One axial slice (335 of 445, counting up from the lowest) of a chest CT acquired at 120 kVp with the STANDARD kernel; the image is 330 mm wide and the slice is 1.25 mm thick.
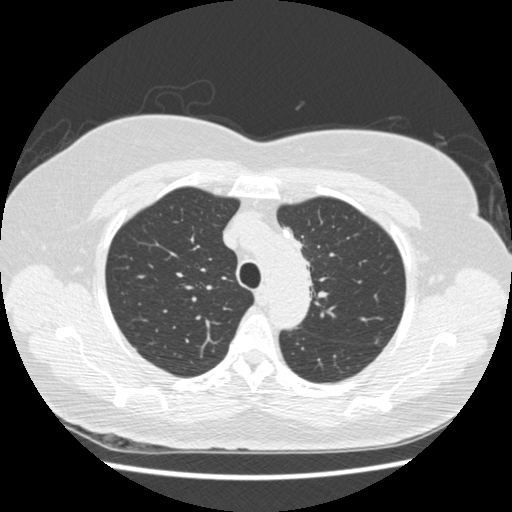
Pulmonary nodule at left=374, top=337, right=380, bottom=345 (box = the union of the readers' outlines on this slice), outlined by all four readers, three of them on this slice; longest diameter on this slice 2.0–5.5 mm across the three outlines. The readers' ratings, as ranges where they differ, for the whole nodule: texture from 1/5 (non-solid) to 4/5 across the four readers; margin from 2/5 to 5/5 (circumscribed) across the four readers; sphericity from 3/5 (ovoid) to 5/5 (round) across the four readers; calcification absent from all four readers; internal structure soft tissue from all four readers; subtlety 3–5/5 (the readers disagree); malignancy likelihood from 2/5 to 5/5 across the four readers. Scale key (1–5): texture non-solid→solid, margin indistinct→circumscribed, sphericity linear→round, subtlety extremely subtle→obvious, malignancy likelihood highly unlikely→highly suspicious of cancer. Box edges are in pixels from the top-left corner of the image.